Chest CT, axial plane, 120 kVp, kernel STANDARD. Slice 73/133 from the bottom of the scan; thickness 2.50 mm; image width 360 mm.
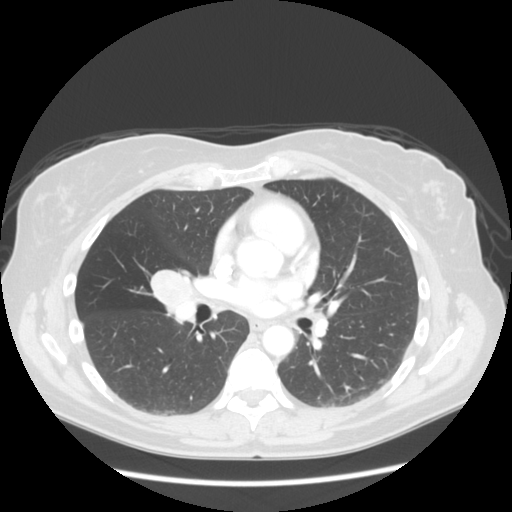
No nodule of 3 mm or larger was outlined by any of the four readers on this slice.